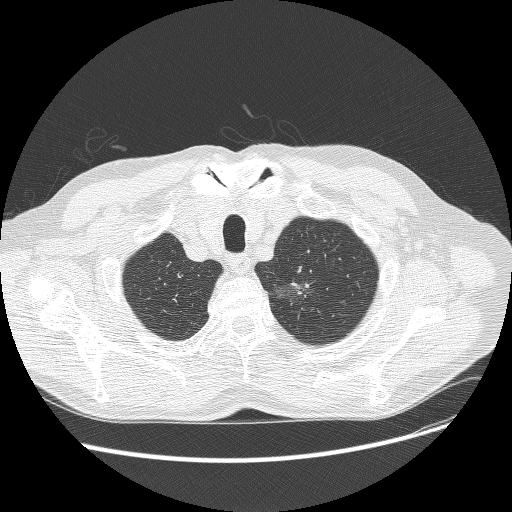
Axial chest CT slice 238 of 268 (counted from the lowest slice); tube voltage 120 kVp, convolution kernel BONE; slices 1.25 mm thick, image width 380 mm.
Pulmonary nodule, outlined by three of the four readers, two of them on this slice. Box on this slice left=275, top=282, right=313, bottom=304, the union of the readers' outlines on this slice; longest diameter on this slice 26.9–27.7 mm across the two outlines. The readers' ratings, as ranges where they differ, for the whole nodule: texture 3/5 (part-solid) from all three readers; margin 1/5 (indistinct) from all three readers; sphericity from 3/5 (ovoid) to 4/5 across the three readers; calcification absent from all three readers; internal structure soft tissue from all three readers; subtlety rated between 4 and 5 out of 5 by the three readers; malignancy likelihood from 4/5 to 5/5 across the three readers. Scale key (1–5): texture non-solid→solid, margin indistinct→circumscribed, sphericity linear→round, subtlety extremely subtle→obvious, malignancy likelihood highly unlikely→highly suspicious of cancer. Box edges are in pixels from the top-left corner of the image.